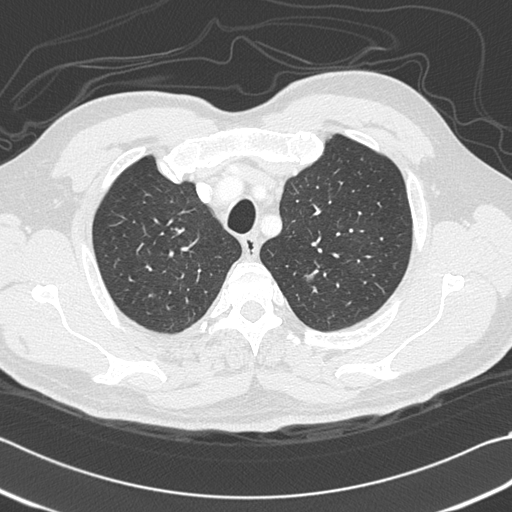
Axial chest CT slice 265 of 312 (counted from the lowest slice); tube voltage 120 kVp, convolution kernel B45f; slices 1.00 mm thick, image width 340 mm.
Pulmonary nodule at left=309, top=275, right=313, bottom=279 (box = that reader's outline on this slice), outlined by one of the four readers; longest diameter on this slice 3.8 mm. Ratings by that reader, for the whole nodule: texture 1/5 (non-solid); margin 2/5; sphericity 4/5; calcification absent; internal structure soft tissue; subtlety 1/5; malignancy likelihood 3/5. Scale key (1–5): texture non-solid→solid, margin indistinct→circumscribed, sphericity linear→round, subtlety extremely subtle→obvious, malignancy likelihood highly unlikely→highly suspicious of cancer. Box edges are in pixels from the top-left corner of the image.